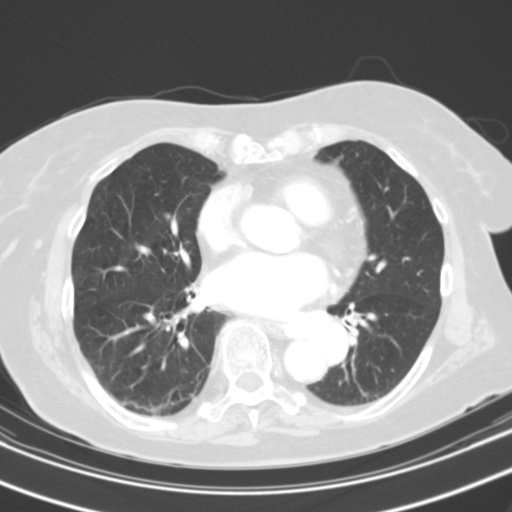
This is axial slice 52 of 109 (slice 1 is the lowest) of a chest CT; the image is 322 mm wide and the slice is 3.00 mm thick. Pulmonary nodule, outlined by one of the four readers. Box on this slice left=164, top=212, right=170, bottom=219, that reader's outline on this slice; longest diameter on this slice 5.4 mm. That reader's ratings, for the whole nodule: texture 3/5 (part-solid); margin 4/5; sphericity 4/5; calcification absent; internal structure soft tissue; subtlety 5/5; malignancy likelihood 4/5. Scale key (1–5): texture non-solid→solid, margin indistinct→circumscribed, sphericity linear→round, subtlety extremely subtle→obvious, malignancy likelihood highly unlikely→highly suspicious of cancer. Box edges are in pixels from the top-left corner of the image.
Tube voltage 130 kVp; convolution kernel B31s.